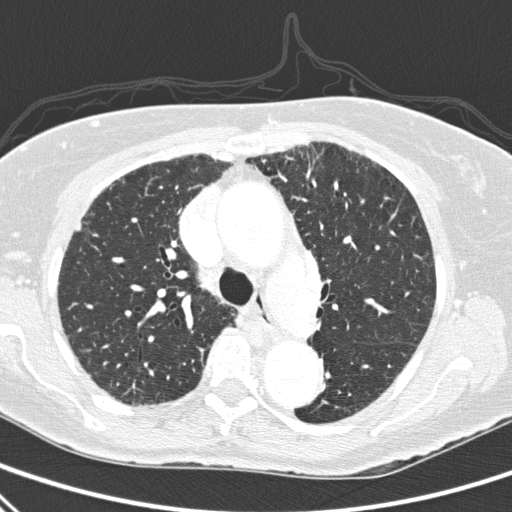
Slice 212/310 of a chest CT, counting up from the lowest; image width 329 mm, slice thickness 1.00 mm. Pulmonary nodule outlined by two of the four readers; box left=76, top=223, right=82, bottom=232 (the union of the readers' outlines on this slice); longest diameter on this slice 5.6 mm on average over the two outlines (5.5–5.7 mm). The readers' prevailing ratings and who disagreed, for the whole nodule: texture 5/5 (solid) from both readers; margin split among the readers: 4/5 (one), 5/5 (circumscribed) (one); sphericity split among the readers: 2/5 (one), 3/5 (ovoid) (one); calcification split among the readers: absent (one), non-central calcification (one); internal structure soft tissue from both readers; subtlety split among the readers: 4/5 (one), 5/5 (one); malignancy likelihood split among the readers: 1/5 (one), 3/5 (one). Scale key (1–5): texture non-solid→solid, margin indistinct→circumscribed, sphericity linear→round, subtlety extremely subtle→obvious, malignancy likelihood highly unlikely→highly suspicious of cancer. Box edges are in pixels from the top-left corner of the image.
Acquired at 120 kVp and reconstructed with the D kernel.